Chest CT, axial plane, 120 kVp, kernel STANDARD. Slice 190/538 from the bottom of the scan; thickness 1.25 mm; image width 380 mm.
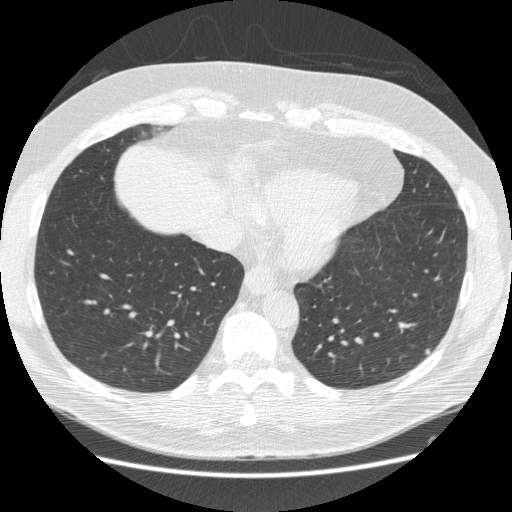
Pulmonary nodule outlined by three of the four readers, two of them on this slice; box left=425, top=349, right=431, bottom=355 (the union of the readers' outlines on this slice); median longest diameter on this slice 5.0 mm (readers' outlines 4.7–5.4 mm). Ratings, median across the readers with their spread, for the whole nodule: median texture 5/5 (solid) (readers ranged 4/5 to 5/5 (solid)); median margin 4/5 (readers ranged 1/5 (indistinct) to 5/5 (circumscribed)); median sphericity 4/5 (readers ranged 3/5 (ovoid) to 5/5 (round)); calcification absent, all three readers agreeing; internal structure soft tissue, all three readers agreeing; subtlety 3/5 at the median of three readers, spread 2–5; median malignancy likelihood 3/5 (readers ranged 2–4). Scale key (1–5): texture non-solid→solid, margin indistinct→circumscribed, sphericity linear→round, subtlety extremely subtle→obvious, malignancy likelihood highly unlikely→highly suspicious of cancer. Box edges are in pixels from the top-left corner of the image.